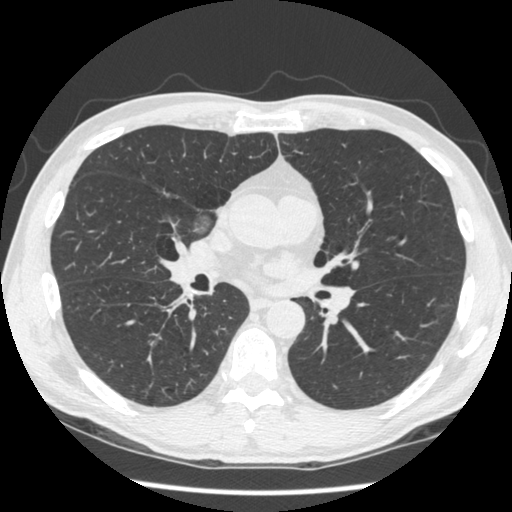
This is axial slice 246 of 506 (slice 1 is the lowest) of a chest CT; the image is 340 mm wide and the slice is 1.25 mm thick. Pulmonary nodule, outlined by two of the four readers, one of them on this slice. Box on this slice left=189, top=215, right=211, bottom=234, the one reader's outline on this slice; longest diameter on this slice 16.4 mm. The readers' prevailing ratings and who disagreed, for the whole nodule: texture 1/5 (non-solid), both readers agreeing; margin split among the readers: 1/5 (indistinct) (one), 4/5 (one); sphericity split among the readers: 3/5 (ovoid) (one), 4/5 (one); calcification absent from both readers; internal structure soft tissue, both readers agreeing; subtlety split among the readers: 2/5 (one), 4/5 (one); malignancy likelihood 3/5 from both readers. Scale key (1–5): texture non-solid→solid, margin indistinct→circumscribed, sphericity linear→round, subtlety extremely subtle→obvious, malignancy likelihood highly unlikely→highly suspicious of cancer. Box edges are in pixels from the top-left corner of the image.
Scan settings: 120 kVp, STANDARD reconstruction kernel.